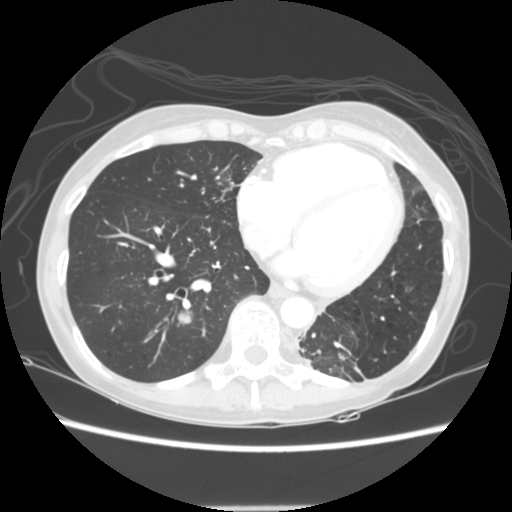
Axial chest CT slice 61 of 144 (counted from the lowest slice); 2.50 mm thick, image width 340 mm. Pulmonary nodule outlined by all four readers; box left=176, top=310, right=194, bottom=325 (the union of the readers' outlines on this slice); median longest diameter on this slice 11.2 mm (readers' outlines 9.8–12.6 mm). Median ratings and the readers' spread, for the whole nodule: texture 5/5 (solid), all four readers agreeing; median margin 4.5/5 (readers ranged 3/5 to 5/5 (circumscribed)); median sphericity 5/5 (round) (readers ranged 3/5 (ovoid) to 5/5 (round)); calcification absent, all four readers agreeing; internal structure soft tissue from all four readers; subtlety 5/5, all four readers agreeing; malignancy likelihood 3.5/5 at the median of four readers, spread 3–5. Scale key (1–5): texture non-solid→solid, margin indistinct→circumscribed, sphericity linear→round, subtlety extremely subtle→obvious, malignancy likelihood highly unlikely→highly suspicious of cancer. Box edges are in pixels from the top-left corner of the image.
Tube voltage 120 kVp; convolution kernel STANDARD.